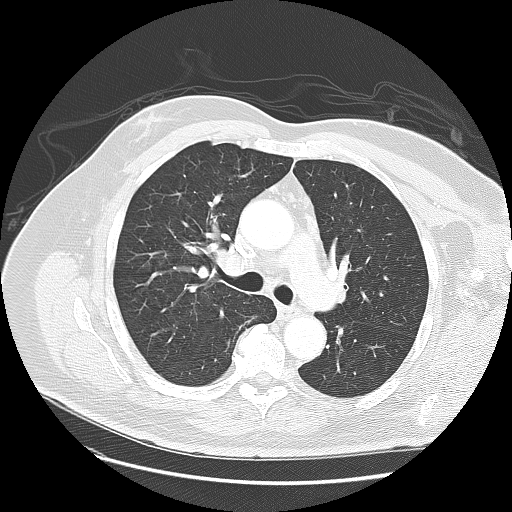
One axial slice (93 of 140, counting up from the lowest) of a chest CT acquired at 120 kVp with the LUNG kernel; the image is 400 mm wide and the slice is 2.50 mm thick.
The readers outlined no nodule of 3 mm or more on this slice.